Axial slice 48 of 280 of a chest CT (slice 1 is the lowest), reconstructed with the D kernel at 120 kVp; 2.00 mm slice thickness and 314 mm image width.
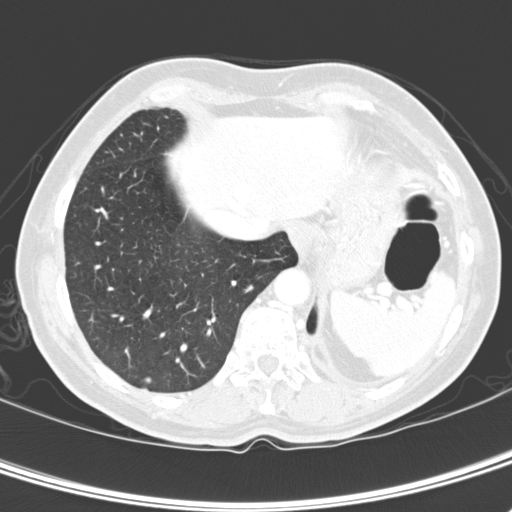
Pulmonary nodule, outlined by three of the four readers. Box on this slice left=144, top=376, right=152, bottom=384, the union of the readers' outlines on this slice; median longest diameter on this slice 5.5 mm (readers' outlines 3.1–5.7 mm). Ratings, median across the readers with their spread, for the whole nodule: texture 5/5 (solid) at the median of three readers, spread 4/5 to 5/5 (solid); margin 5/5 (circumscribed) at the median of three readers, spread 4/5 to 5/5 (circumscribed); median sphericity 4/5 (readers ranged 4/5 to 5/5 (round)); calcification absent, all three readers agreeing; internal structure soft tissue from all three readers; subtlety 3/5 at the median of three readers, spread 1–4; malignancy likelihood 3/5 at the median of three readers, spread 2–3. Scale key (1–5): texture non-solid→solid, margin indistinct→circumscribed, sphericity linear→round, subtlety extremely subtle→obvious, malignancy likelihood highly unlikely→highly suspicious of cancer. Box edges are in pixels from the top-left corner of the image.